Axial slice 63 of 123 of a chest CT (slice 1 is the lowest), reconstructed with the B31s kernel at 130 kVp; 3.00 mm slice thickness and 331 mm image width.
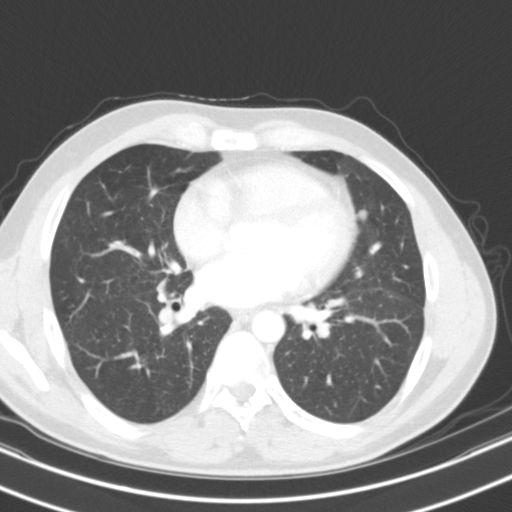
Pulmonary nodule outlined by all four readers; box left=357, top=209, right=368, bottom=221 (the union of the readers' outlines on this slice); the four outlines give a longest diameter on this slice between 7.5 and 8.4 mm. Ratings across the readers, for the whole nodule: texture 5/5 (solid) from all four readers; margin from 4/5 to 5/5 (circumscribed) across the four readers; sphericity from 3/5 (ovoid) to 5/5 (round) across the four readers; calcification absent from all four readers; internal structure soft tissue from all four readers; subtlety from 4/5 to 5/5 across the four readers; malignancy likelihood rated between 2 and 4 out of 5 by the four readers. Scale key (1–5): texture non-solid→solid, margin indistinct→circumscribed, sphericity linear→round, subtlety extremely subtle→obvious, malignancy likelihood highly unlikely→highly suspicious of cancer. Box edges are in pixels from the top-left corner of the image.